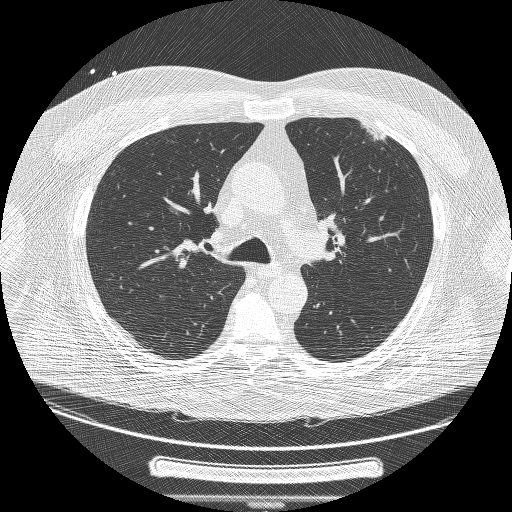
Axial chest CT slice 152 of 239 (counted from the lowest slice); tube voltage 120 kVp, convolution kernel BONE; slices 1.25 mm thick, image width 407 mm.
Pulmonary nodule, outlined by two of the four readers. Box on this slice left=360, top=123, right=385, bottom=141, the union of the readers' outlines on this slice; longest diameter on this slice 22.1 mm on average over the two outlines (20.7–23.4 mm). The readers' prevailing ratings and who disagreed, for the whole nodule: texture split among the readers: 3/5 (part-solid) (one), 5/5 (solid) (one); margin split among the readers: 1/5 (indistinct) (one), 3/5 (one); sphericity split among the readers: 1/5 (linear) (one), 3/5 (ovoid) (one); calcification absent, both readers agreeing; internal structure soft tissue from both readers; subtlety 5/5, both readers agreeing; malignancy likelihood 5/5, both readers agreeing. Scale key (1–5): texture non-solid→solid, margin indistinct→circumscribed, sphericity linear→round, subtlety extremely subtle→obvious, malignancy likelihood highly unlikely→highly suspicious of cancer. Box edges are in pixels from the top-left corner of the image.